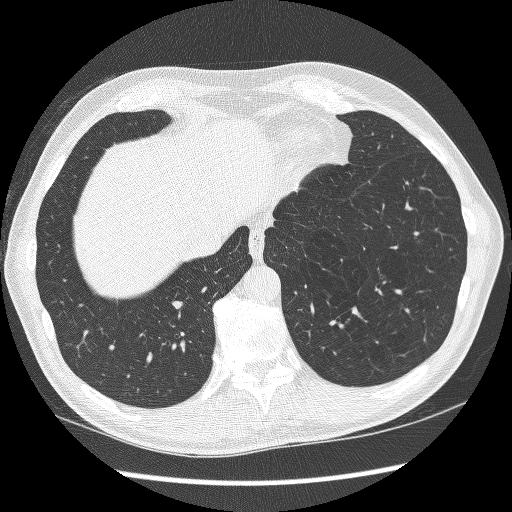
Axial chest CT slice 74 of 261 (counted from the lowest slice); tube voltage 120 kVp, convolution kernel BONE; slices 1.25 mm thick, image width 353 mm.
Pulmonary nodule at left=171, top=300, right=184, bottom=310 (box = the union of the readers' outlines on this slice), outlined by all four readers; longest diameter on this slice 7.9 mm on average over the four outlines (6.8–9.2 mm). The readers' prevailing ratings and who disagreed, for the whole nodule: most readers (three of four) put texture at 5/5 (solid), others 4/5 (one); margin 4/5 by three of four readers; the rest gave 5/5 (circumscribed) (one); sphericity 3/5 (ovoid) by three of four readers; the rest gave 2/5 (one); calcification absent from all four readers; internal structure soft tissue from all four readers; subtlety 3/5 by two of four readers; the rest gave 4/5 (one), 5/5 (one); most readers (three of four) put malignancy likelihood at 3/5, others 4/5 (one). Scale key (1–5): texture non-solid→solid, margin indistinct→circumscribed, sphericity linear→round, subtlety extremely subtle→obvious, malignancy likelihood highly unlikely→highly suspicious of cancer. Box edges are in pixels from the top-left corner of the image.